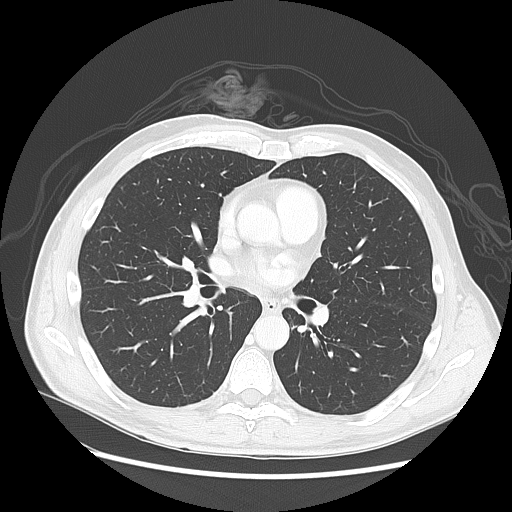
Chest CT, axial plane, 120 kVp, kernel LUNG. Slice 87/147 from the bottom of the scan; thickness 2.50 mm; image width 380 mm.
No nodule 3 mm or larger was outlined here by any reader.